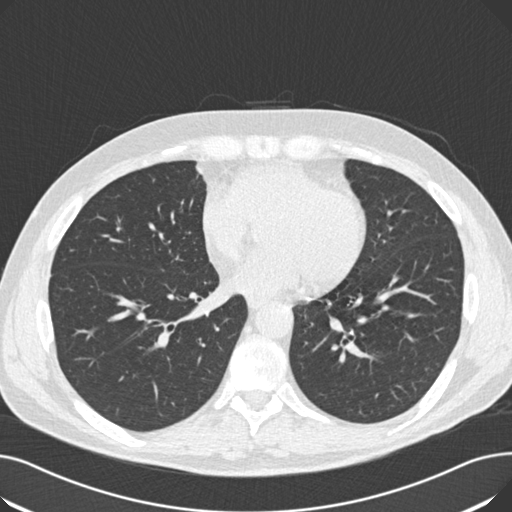
One axial slice (73 of 181, counting up from the lowest) of a chest CT acquired at 120 kVp with the B30f kernel; the image is 370 mm wide and the slice is 2.00 mm thick.
No nodule 3 mm or larger was outlined here by any reader.